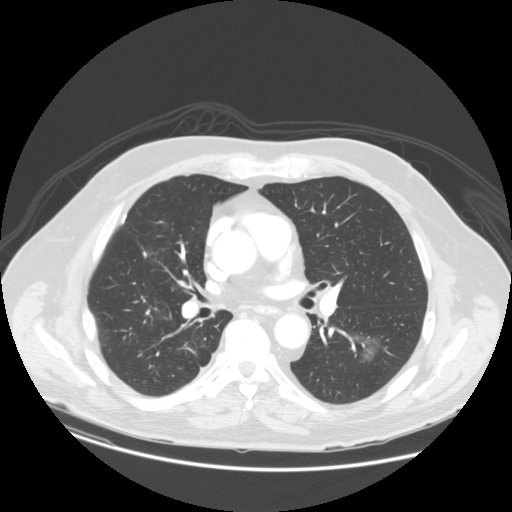
One axial slice (68 of 140, counting up from the lowest) of a chest CT acquired at 120 kVp with the STANDARD kernel; the image is 420 mm wide and the slice is 2.50 mm thick.
Pulmonary nodule, outlined by one of the four readers. Box on this slice left=352, top=332, right=383, bottom=364, that reader's outline on this slice; longest diameter on this slice 30.1 mm. Ratings by that reader, for the whole nodule: texture 1/5 (non-solid); margin 2/5; sphericity 5/5 (round); calcification absent; internal structure soft tissue; subtlety 1/5; malignancy likelihood 2/5. Scale key (1–5): texture non-solid→solid, margin indistinct→circumscribed, sphericity linear→round, subtlety extremely subtle→obvious, malignancy likelihood highly unlikely→highly suspicious of cancer. Box edges are in pixels from the top-left corner of the image.